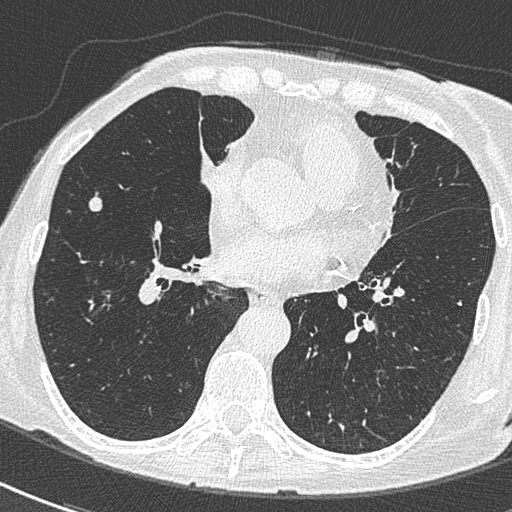
Axial chest CT slice 283 of 588 (counted from the lowest slice); tube voltage 120 kVp, convolution kernel B50f; slices 0.60 mm thick, image width 263 mm.
Pulmonary nodule at left=88, top=191, right=103, bottom=212 (box = the union of the readers' outlines on this slice), outlined by all four readers; median longest diameter on this slice 10.2 mm (readers' outlines 8.6–11.5 mm). Ratings, median across the readers with their spread, for the whole nodule: texture 5/5 (solid), all four readers agreeing; margin 5/5 (circumscribed) at the median of four readers, spread 4/5 to 5/5 (circumscribed); sphericity 3.5/5 at the median of four readers, spread 3/5 (ovoid) to 5/5 (round); calcification absent, all four readers agreeing; internal structure soft tissue from all four readers; subtlety 5/5 at the median of four readers, spread 4–5; median malignancy likelihood 3/5 (readers ranged 2–3). Scale key (1–5): texture non-solid→solid, margin indistinct→circumscribed, sphericity linear→round, subtlety extremely subtle→obvious, malignancy likelihood highly unlikely→highly suspicious of cancer. Box edges are in pixels from the top-left corner of the image.